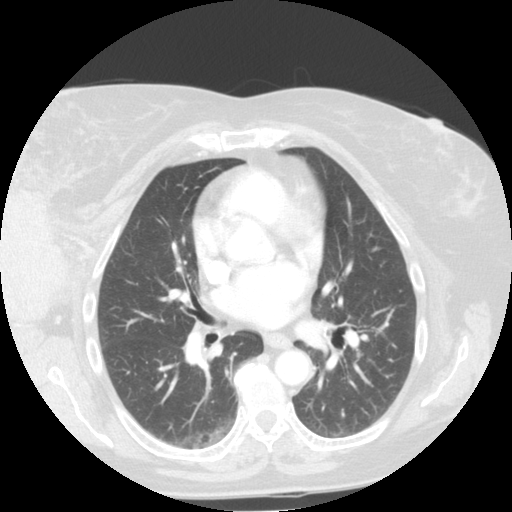
Chest CT, axial plane, 120 kVp, kernel STANDARD. Slice 67/113 from the bottom of the scan; thickness 2.50 mm; image width 360 mm.
Pulmonary nodule, outlined by all four readers, three of them on this slice. Box on this slice left=356, top=350, right=364, bottom=359, the union of the readers' outlines on this slice; longest diameter on this slice 5.9 mm on average over the three outlines (4.4–7.0 mm). Ratings, by the readers' most common answer with dissent counted, for the whole nodule: texture 5/5 (solid), all four readers agreeing; margin split among the readers: 4/5 (two), 5/5 (circumscribed) (two); most readers (three of four) put sphericity at 4/5, others 5/5 (round) (one); calcification absent from all four readers; internal structure soft tissue, all four readers agreeing; subtlety split among the readers: 3/5 (two), 4/5 (two); malignancy likelihood 2/5 by two of four readers; the rest gave 3/5 (one), 5/5 (one). Scale key (1–5): texture non-solid→solid, margin indistinct→circumscribed, sphericity linear→round, subtlety extremely subtle→obvious, malignancy likelihood highly unlikely→highly suspicious of cancer. Box edges are in pixels from the top-left corner of the image.